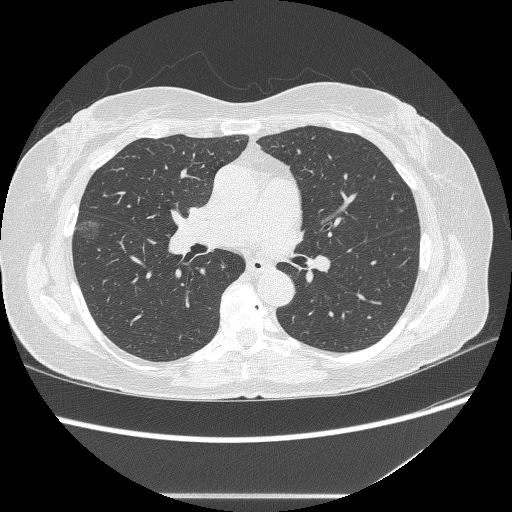
Axial slice 143 of 236 of a chest CT (slice 1 is the lowest), reconstructed with the BONE kernel at 120 kVp; 1.25 mm slice thickness and 360 mm image width.
Pulmonary nodule outlined by all four readers, three of them on this slice; box left=76, top=220, right=100, bottom=239 (the union of the readers' outlines on this slice); longest diameter on this slice 16.8 mm on average over the three outlines (16.1–17.6 mm). The readers' prevailing ratings and who disagreed, for the whole nodule: texture 1/5 (non-solid), all four readers agreeing; margin 1/5 (indistinct) by three of four readers; the rest gave 4/5 (one); most readers (three of four) put sphericity at 4/5, others 5/5 (round) (one); calcification absent, all four readers agreeing; internal structure soft tissue from all four readers; subtlety split among the readers: 3/5 (two), 5/5 (two); most readers (three of four) put malignancy likelihood at 4/5, others 3/5 (one). Scale key (1–5): texture non-solid→solid, margin indistinct→circumscribed, sphericity linear→round, subtlety extremely subtle→obvious, malignancy likelihood highly unlikely→highly suspicious of cancer. Box edges are in pixels from the top-left corner of the image.